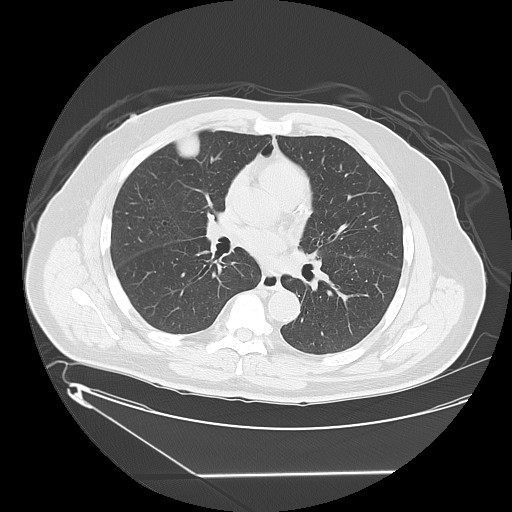
Slice 53/117 of a chest CT, counting up from the lowest; image width 460 mm, slice thickness 2.50 mm. Pulmonary nodule, outlined by three of the four readers. Box on this slice left=174, top=133, right=200, bottom=159, the union of the readers' outlines on this slice; the three outlines give a longest diameter on this slice between 25.2 and 27.4 mm. Ratings across the readers, for the whole nodule: texture 5/5 (solid), all three readers agreeing; margin 5/5 (circumscribed) from all three readers; sphericity from 3/5 (ovoid) to 5/5 (round) across the three readers; calcification absent, all three readers agreeing; internal structure soft tissue, all three readers agreeing; subtlety rated between 3 and 5 out of 5 by the three readers; malignancy likelihood rated between 2 and 5 out of 5 by the three readers. Scale key (1–5): texture non-solid→solid, margin indistinct→circumscribed, sphericity linear→round, subtlety extremely subtle→obvious, malignancy likelihood highly unlikely→highly suspicious of cancer. Box edges are in pixels from the top-left corner of the image.
Acquired at 120 kVp and reconstructed with the LUNG kernel.